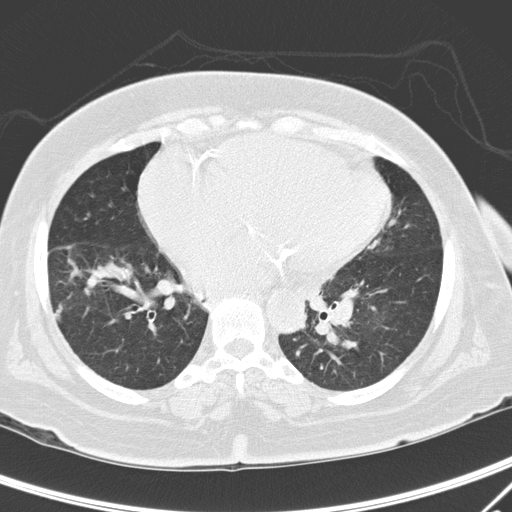
Slice 123/295 of a chest CT, counting up from the lowest; image width 349 mm, slice thickness 2.00 mm. Pulmonary nodule, outlined by three of the four readers. Box on this slice left=53, top=313, right=61, bottom=321, the union of the readers' outlines on this slice; median longest diameter on this slice 6.4 mm (readers' outlines 4.4–7.7 mm). Median ratings and the readers' spread, for the whole nodule: median texture 5/5 (solid) (readers ranged 4/5 to 5/5 (solid)); margin 4/5 at the median of three readers, spread 1/5 (indistinct) to 4/5; sphericity 3/5 (ovoid) from all three readers; calcification absent from all three readers; internal structure soft tissue from all three readers; subtlety 5/5 at the median of three readers, spread 4–5; malignancy likelihood 3/5 at the median of three readers, spread 1–4. Scale key (1–5): texture non-solid→solid, margin indistinct→circumscribed, sphericity linear→round, subtlety extremely subtle→obvious, malignancy likelihood highly unlikely→highly suspicious of cancer. Box edges are in pixels from the top-left corner of the image.
Tube voltage 120 kVp; convolution kernel D.